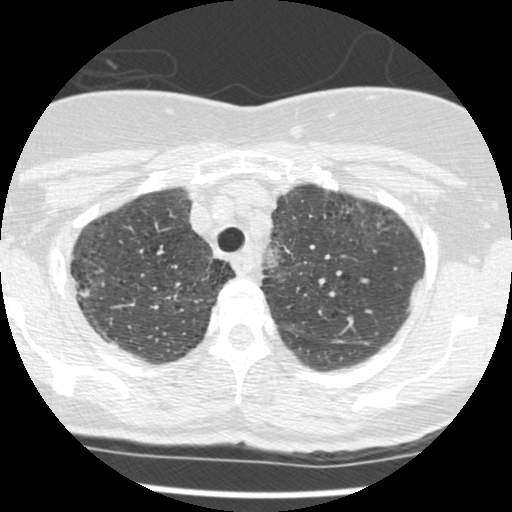
Axial chest CT slice 390 of 465 (counted from the lowest slice); tube voltage 120 kVp, convolution kernel STANDARD; slices 1.25 mm thick, image width 300 mm.
Pulmonary nodule, outlined by one of the four readers. Box on this slice left=79, top=290, right=89, bottom=297, that reader's outline on this slice; longest diameter on this slice 6.3 mm. That reader's ratings, for the whole nodule: texture 5/5 (solid); margin 4/5; sphericity 4/5; calcification absent; internal structure soft tissue; subtlety 3/5; malignancy likelihood 2/5. Scale key (1–5): texture non-solid→solid, margin indistinct→circumscribed, sphericity linear→round, subtlety extremely subtle→obvious, malignancy likelihood highly unlikely→highly suspicious of cancer. Box edges are in pixels from the top-left corner of the image.